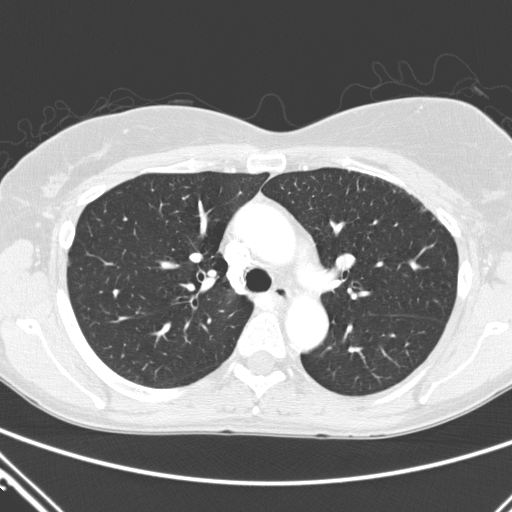
One axial slice (318 of 411, counting up from the lowest) of a chest CT acquired at 120 kVp with the D kernel; the image is 335 mm wide and the slice is 2.00 mm thick.
None of the four readers outlined a nodule of 3 mm or more on this slice.